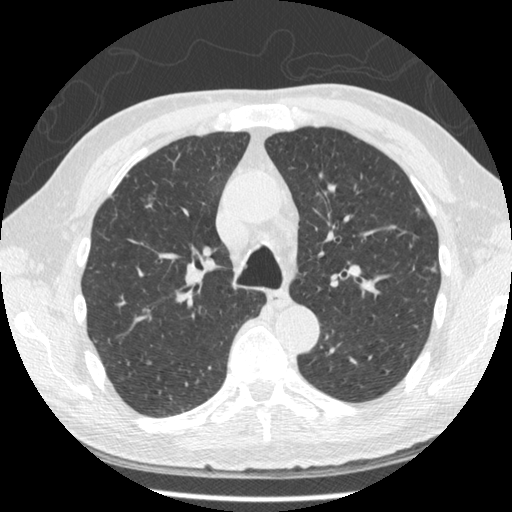
Axial slice 320 of 481 of a chest CT (slice 1 is the lowest), reconstructed with the STANDARD kernel at 120 kVp; 1.25 mm slice thickness and 340 mm image width.
Pulmonary nodule, outlined by two of the four readers. Box on this slice left=141, top=186, right=157, bottom=210, the union of the readers' outlines on this slice; longest diameter on this slice 13.6 mm on average over the two outlines (10.1–17.0 mm). Ratings, by the readers' most common answer with dissent counted, for the whole nodule: texture split among the readers: 3/5 (part-solid) (one), 5/5 (solid) (one); margin split among the readers: 1/5 (indistinct) (one), 4/5 (one); sphericity 2/5 from both readers; calcification absent, both readers agreeing; internal structure soft tissue, both readers agreeing; subtlety split among the readers: 2/5 (one), 4/5 (one); malignancy likelihood split among the readers: 1/5 (one), 4/5 (one). Scale key (1–5): texture non-solid→solid, margin indistinct→circumscribed, sphericity linear→round, subtlety extremely subtle→obvious, malignancy likelihood highly unlikely→highly suspicious of cancer. Box edges are in pixels from the top-left corner of the image.